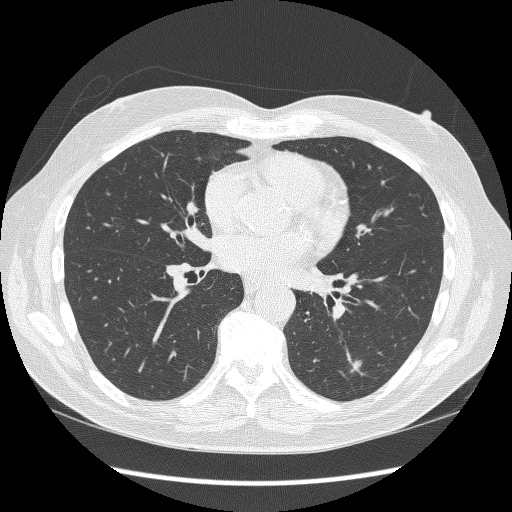
Chest CT, axial plane, 120 kVp, kernel BONE. Slice 165/298 from the bottom of the scan; thickness 1.25 mm; image width 368 mm.
Pulmonary nodule outlined by three of the four readers; box left=351, top=359, right=362, bottom=372 (the union of the readers' outlines on this slice); longest diameter on this slice 7.2–11.7 mm across the three outlines. The readers' ratings, as ranges where they differ, for the whole nodule: texture from 3/5 (part-solid) to 5/5 (solid) across the three readers; margin from 2/5 to 4/5 across the three readers; sphericity from 2/5 to 3/5 (ovoid) across the three readers; calcification absent, all three readers agreeing; internal structure soft tissue, all three readers agreeing; subtlety from 3/5 to 4/5 across the three readers; malignancy likelihood rated between 2 and 4 out of 5 by the three readers. Scale key (1–5): texture non-solid→solid, margin indistinct→circumscribed, sphericity linear→round, subtlety extremely subtle→obvious, malignancy likelihood highly unlikely→highly suspicious of cancer. Box edges are in pixels from the top-left corner of the image.